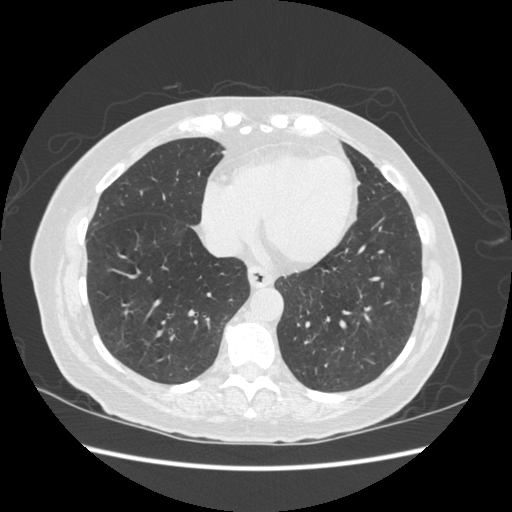
Axial chest CT slice 167 of 513 (counted from the lowest slice); tube voltage 120 kVp, convolution kernel STANDARD; slices 1.25 mm thick, image width 360 mm.
Pulmonary nodule outlined by two of the four readers; box left=155, top=330, right=163, bottom=338 (the union of the readers' outlines on this slice); longest diameter on this slice 6.3 mm on average over the two outlines (6.3 mm). Ratings, by the readers' most common answer with dissent counted, for the whole nodule: texture split among the readers: 4/5 (one), 5/5 (solid) (one); margin 4/5 from both readers; sphericity split among the readers: 2/5 (one), 4/5 (one); calcification absent, both readers agreeing; internal structure soft tissue from both readers; subtlety 2/5, both readers agreeing; malignancy likelihood split among the readers: 1/5 (one), 2/5 (one). Scale key (1–5): texture non-solid→solid, margin indistinct→circumscribed, sphericity linear→round, subtlety extremely subtle→obvious, malignancy likelihood highly unlikely→highly suspicious of cancer. Box edges are in pixels from the top-left corner of the image.